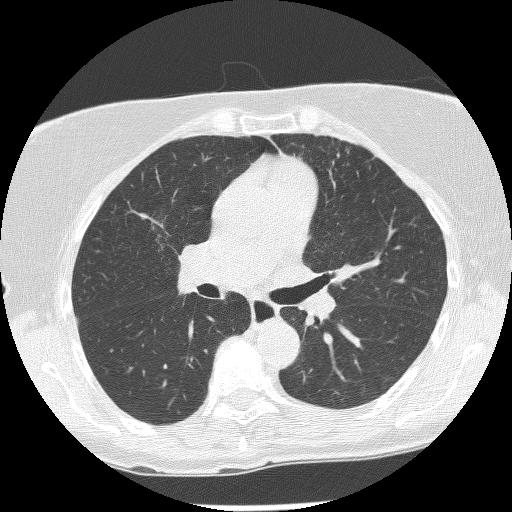
One axial slice (148 of 239, counting up from the lowest) of a chest CT acquired at 120 kVp with the BONE kernel; the image is 300 mm wide and the slice is 1.25 mm thick.
Pulmonary nodule, outlined by three of the four readers, two of them on this slice. Box on this slice left=140, top=212, right=147, bottom=220, the union of the readers' outlines on this slice; longest diameter on this slice 4.9 mm on average over the two outlines (4.7–5.0 mm). Ratings, by the readers' most common answer with dissent counted, for the whole nodule: texture 5/5 (solid) from all three readers; most readers (two of three) put margin at 4/5, others 5/5 (circumscribed) (one); most readers (two of three) put sphericity at 3/5 (ovoid), others 5/5 (round) (one); calcification absent, all three readers agreeing; internal structure soft tissue from all three readers; subtlety split among the readers: 2/5 (one), 3/5 (one), 4/5 (one); malignancy likelihood 3/5 by two of three readers; the rest gave 2/5 (one). Scale key (1–5): texture non-solid→solid, margin indistinct→circumscribed, sphericity linear→round, subtlety extremely subtle→obvious, malignancy likelihood highly unlikely→highly suspicious of cancer. Box edges are in pixels from the top-left corner of the image.